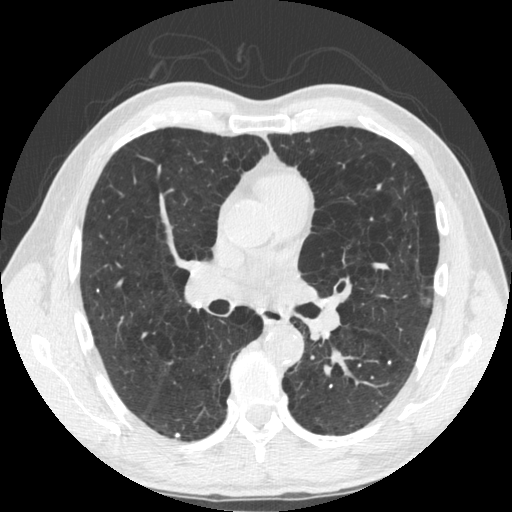
Axial chest CT slice 293 of 535 (counted from the lowest slice); tube voltage 120 kVp, convolution kernel STANDARD; slices 1.25 mm thick, image width 340 mm.
Pulmonary nodule outlined by two of the four readers; box left=174, top=433, right=180, bottom=439 (the union of the readers' outlines on this slice); longest diameter on this slice 2.8–4.5 mm across the two outlines. Ratings across the readers, for the whole nodule: texture 5/5 (solid) from both readers; margin from 4/5 to 5/5 (circumscribed) across the two readers; sphericity 5/5 (round) from both readers; calcification solid calcification from both readers; internal structure soft tissue, both readers agreeing; subtlety from 4/5 to 5/5 across the two readers; malignancy likelihood 1/5, both readers agreeing. Scale key (1–5): texture non-solid→solid, margin indistinct→circumscribed, sphericity linear→round, subtlety extremely subtle→obvious, malignancy likelihood highly unlikely→highly suspicious of cancer. Box edges are in pixels from the top-left corner of the image.